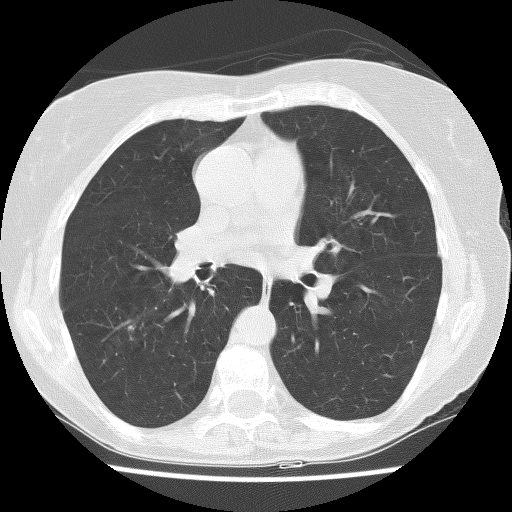
One axial slice (70 of 120, counting up from the lowest) of a chest CT acquired at 140 kVp with the BONE kernel; the image is 295 mm wide and the slice is 2.50 mm thick.
Pulmonary nodule outlined by one of the four readers; box left=129, top=326, right=134, bottom=330 (that reader's outline on this slice); longest diameter on this slice 3.4 mm. Ratings by that reader, for the whole nodule: texture 3/5 (part-solid); margin 5/5 (circumscribed); sphericity 5/5 (round); calcification absent; internal structure soft tissue; subtlety 1/5; malignancy likelihood 2/5. Scale key (1–5): texture non-solid→solid, margin indistinct→circumscribed, sphericity linear→round, subtlety extremely subtle→obvious, malignancy likelihood highly unlikely→highly suspicious of cancer. Box edges are in pixels from the top-left corner of the image.